Axial slice 162 of 295 of a chest CT (slice 1 is the lowest), reconstructed with the STANDARD kernel at 120 kVp; 2.50 mm slice thickness and 360 mm image width.
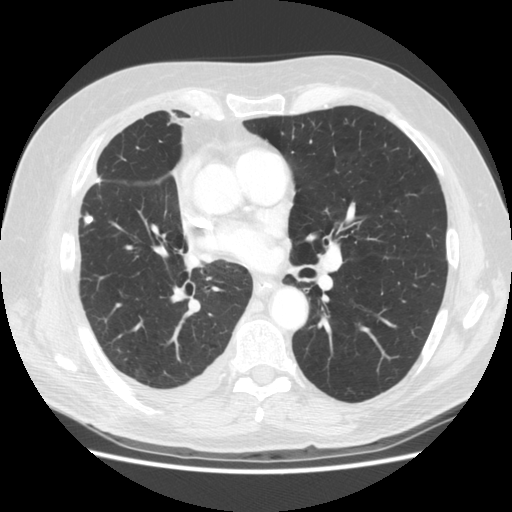
Pulmonary nodule outlined by all four readers; box left=83, top=215, right=94, bottom=225 (the union of the readers' outlines on this slice); longest diameter on this slice 7.5 mm on average over the four outlines (7.2–7.6 mm). Ratings, by the readers' most common answer with dissent counted, for the whole nodule: texture 5/5 (solid), all four readers agreeing; margin 5/5 (circumscribed) by three of four readers; the rest gave 4/5 (one); sphericity split among the readers: 3/5 (ovoid) (two), 5/5 (round) (two); calcification solid calcification by three of four readers, absent (one); internal structure soft tissue, all four readers agreeing; subtlety 5/5 from all four readers; malignancy likelihood 1/5 from all four readers. Scale key (1–5): texture non-solid→solid, margin indistinct→circumscribed, sphericity linear→round, subtlety extremely subtle→obvious, malignancy likelihood highly unlikely→highly suspicious of cancer. Box edges are in pixels from the top-left corner of the image.